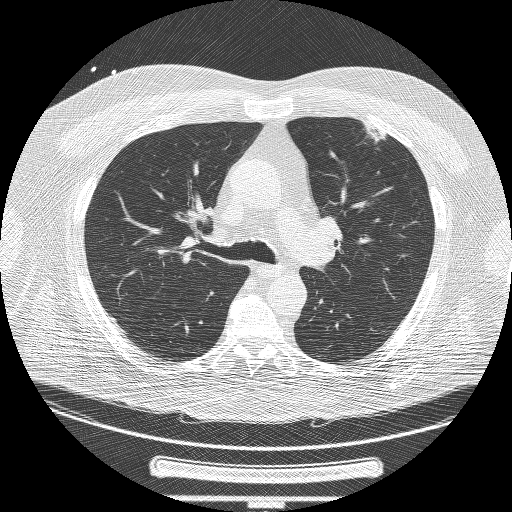
This is axial slice 149 of 239 (slice 1 is the lowest) of a chest CT; the image is 407 mm wide and the slice is 1.25 mm thick. Pulmonary nodule, outlined by two of the four readers. Box on this slice left=363, top=124, right=386, bottom=145, the union of the readers' outlines on this slice; longest diameter on this slice 19.3 mm on average over the two outlines (18.1–20.5 mm). The readers' prevailing ratings and who disagreed, for the whole nodule: texture split among the readers: 3/5 (part-solid) (one), 5/5 (solid) (one); margin split among the readers: 1/5 (indistinct) (one), 3/5 (one); sphericity split among the readers: 1/5 (linear) (one), 3/5 (ovoid) (one); calcification absent from both readers; internal structure soft tissue from both readers; subtlety 5/5, both readers agreeing; malignancy likelihood 5/5, both readers agreeing. Scale key (1–5): texture non-solid→solid, margin indistinct→circumscribed, sphericity linear→round, subtlety extremely subtle→obvious, malignancy likelihood highly unlikely→highly suspicious of cancer. Box edges are in pixels from the top-left corner of the image.
Acquired at 120 kVp and reconstructed with the BONE kernel.